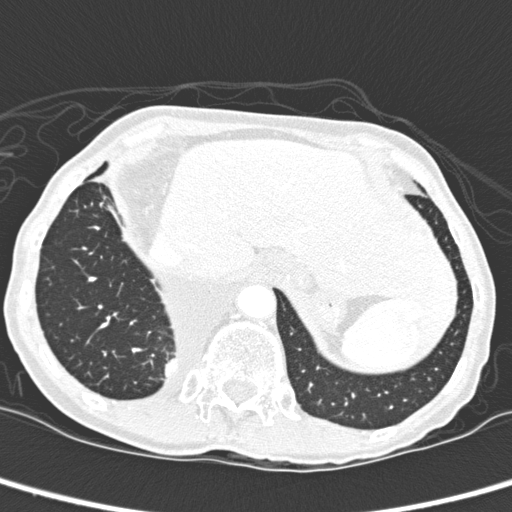
Axial chest CT slice 40 of 280 (counted from the lowest slice); tube voltage 120 kVp, convolution kernel D; slices 1.00 mm thick, image width 289 mm.
Pulmonary nodule, outlined by two of the four readers. Box on this slice left=164, top=358, right=176, bottom=377, the union of the readers' outlines on this slice; longest diameter on this slice 11.5 mm on average over the two outlines (10.7–12.4 mm). Ratings, by the readers' most common answer with dissent counted, for the whole nodule: texture 5/5 (solid) from both readers; margin 4/5, both readers agreeing; sphericity 3/5 (ovoid) from both readers; calcification absent, both readers agreeing; internal structure soft tissue from both readers; subtlety 5/5 from both readers; malignancy likelihood split among the readers: 2/5 (one), 3/5 (one). Scale key (1–5): texture non-solid→solid, margin indistinct→circumscribed, sphericity linear→round, subtlety extremely subtle→obvious, malignancy likelihood highly unlikely→highly suspicious of cancer. Box edges are in pixels from the top-left corner of the image.